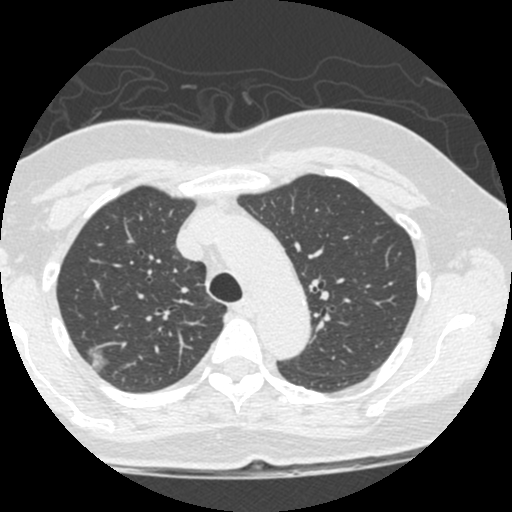
Axial chest CT slice 383 of 490 (counted from the lowest slice); 1.25 mm thick, image width 280 mm. Pulmonary nodule at left=84, top=341, right=110, bottom=372 (box = the union of the readers' outlines on this slice), outlined by three of the four readers; median longest diameter on this slice 14.1 mm (readers' outlines 12.3–17.3 mm). Median ratings and the readers' spread, for the whole nodule: texture 1/5 (non-solid) at the median of three readers, spread 1/5 (non-solid) to 5/5 (solid); median margin 2/5 (readers ranged 2/5 to 4/5); median sphericity 4/5 (readers ranged 3/5 (ovoid) to 5/5 (round)); calcification absent from all three readers; internal structure soft tissue, all three readers agreeing; median subtlety 5/5 (readers ranged 1–5); median malignancy likelihood 3/5 (readers ranged 2–5). Scale key (1–5): texture non-solid→solid, margin indistinct→circumscribed, sphericity linear→round, subtlety extremely subtle→obvious, malignancy likelihood highly unlikely→highly suspicious of cancer. Box edges are in pixels from the top-left corner of the image.
Tube voltage 120 kVp; convolution kernel STANDARD.